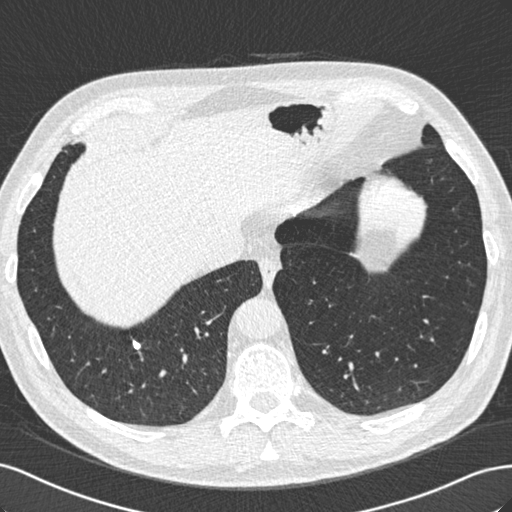
Axial slice 195 of 529 of a chest CT (slice 1 is the lowest), reconstructed with the B30f kernel at 120 kVp; 0.75 mm slice thickness and 360 mm image width.
Pulmonary nodule, outlined by two of the four readers. Box on this slice left=131, top=339, right=142, bottom=351, the union of the readers' outlines on this slice; the two outlines give a longest diameter on this slice between 6.3 and 9.1 mm. Ratings across the readers, for the whole nodule: texture 5/5 (solid), both readers agreeing; margin 5/5 (circumscribed) from both readers; sphericity from 4/5 to 5/5 (round) across the two readers; calcification solid calcification from both readers; internal structure soft tissue, both readers agreeing; subtlety from 4/5 to 5/5 across the two readers; malignancy likelihood 1/5, both readers agreeing. Scale key (1–5): texture non-solid→solid, margin indistinct→circumscribed, sphericity linear→round, subtlety extremely subtle→obvious, malignancy likelihood highly unlikely→highly suspicious of cancer. Box edges are in pixels from the top-left corner of the image.